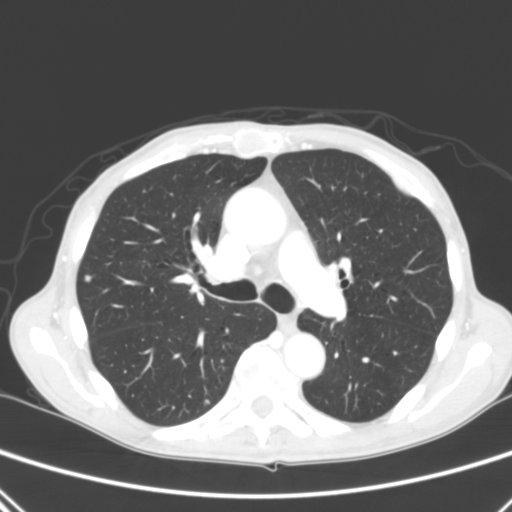
Axial chest CT slice 179 of 290 (counted from the lowest slice); 2.00 mm thick, image width 327 mm. Two pulmonary nodules are outlined on this slice; from the image's left to its right: (1) Pulmonary nodule outlined by three of the four readers; box left=84, top=273, right=92, bottom=282 (the union of the readers' outlines on this slice); longest diameter on this slice 5.8 mm on average over the three outlines (5.4–6.4 mm). Ratings, by the readers' most common answer with dissent counted, for the whole nodule: texture 5/5 (solid) by two of three readers; the rest gave 4/5 (one); most readers (two of three) put margin at 5/5 (circumscribed), others 2/5 (one); sphericity split among the readers: 3/5 (ovoid) (one), 4/5 (one), 5/5 (round) (one); calcification absent from all three readers; internal structure soft tissue, all three readers agreeing; subtlety split among the readers: 3/5 (one), 4/5 (one), 5/5 (one); malignancy likelihood split among the readers: 1/5 (one), 2/5 (one), 3/5 (one). (2) Pulmonary nodule at left=205, top=399, right=210, bottom=404 (box = that reader's outline on this slice), outlined by one of the four readers; longest diameter on this slice 3.7 mm. Ratings by that reader, for the whole nodule: texture 5/5 (solid); margin 5/5 (circumscribed); sphericity 5/5 (round); calcification absent; internal structure soft tissue; subtlety 5/5; malignancy likelihood 3/5. Scale key (1–5): texture non-solid→solid, margin indistinct→circumscribed, sphericity linear→round, subtlety extremely subtle→obvious, malignancy likelihood highly unlikely→highly suspicious of cancer. Box edges are in pixels from the top-left corner of the image.
Tube voltage 120 kVp; convolution kernel B.